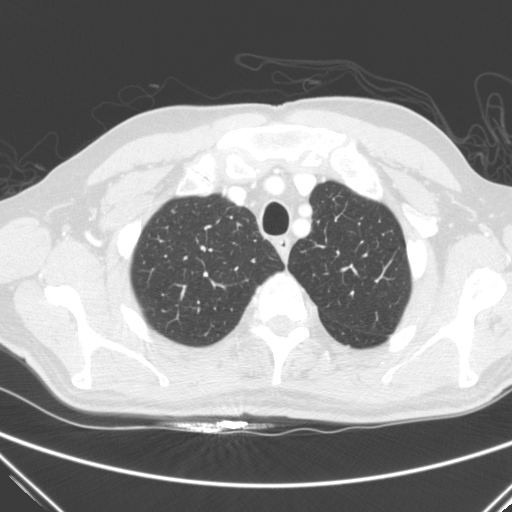
Axial slice 239 of 290 of a chest CT (slice 1 is the lowest), reconstructed with the C kernel at 120 kVp; 2.00 mm slice thickness and 349 mm image width.
Pulmonary nodule, outlined by one of the four readers. Box on this slice left=171, top=210, right=175, bottom=213, that reader's outline on this slice; longest diameter on this slice 3.4 mm. Ratings by that reader, for the whole nodule: texture 5/5 (solid); margin 5/5 (circumscribed); sphericity 5/5 (round); calcification absent; internal structure soft tissue; subtlety 5/5; malignancy likelihood 3/5. Scale key (1–5): texture non-solid→solid, margin indistinct→circumscribed, sphericity linear→round, subtlety extremely subtle→obvious, malignancy likelihood highly unlikely→highly suspicious of cancer. Box edges are in pixels from the top-left corner of the image.